Axial slice 141 of 230 of a chest CT (slice 1 is the lowest), reconstructed with the STANDARD kernel at 120 kVp; 1.25 mm slice thickness and 380 mm image width.
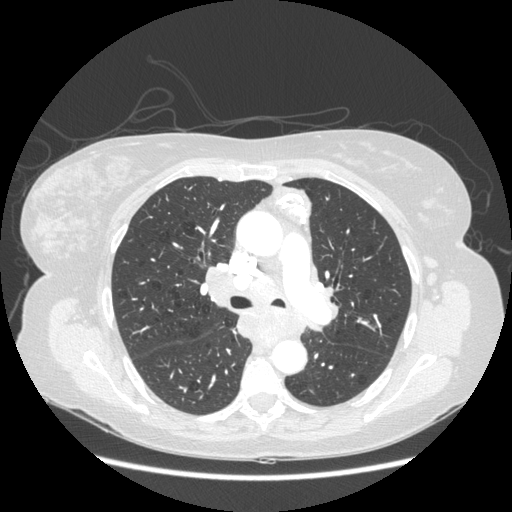
The readers outlined no nodule of 3 mm or more on this slice.